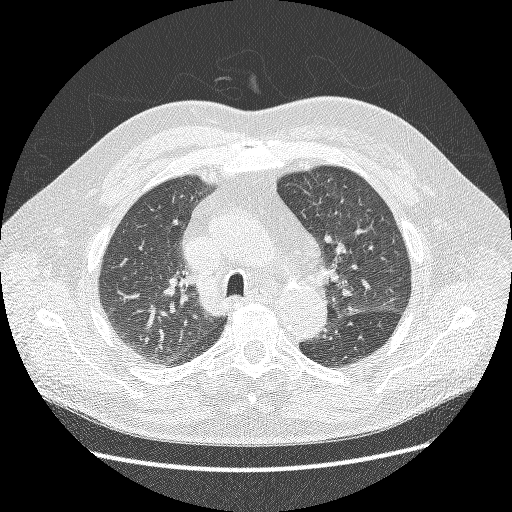
Axial chest CT slice 201 of 267 (counted from the lowest slice); tube voltage 120 kVp, convolution kernel BONE; slices 1.25 mm thick, image width 385 mm.
Pulmonary nodule, outlined by one of the four readers. Box on this slice left=345, top=309, right=357, bottom=315, that reader's outline on this slice; longest diameter on this slice 9.8 mm. Ratings by that reader, for the whole nodule: texture 1/5 (non-solid); margin 2/5; sphericity 5/5 (round); calcification absent; internal structure soft tissue; subtlety 1/5; malignancy likelihood 2/5. Scale key (1–5): texture non-solid→solid, margin indistinct→circumscribed, sphericity linear→round, subtlety extremely subtle→obvious, malignancy likelihood highly unlikely→highly suspicious of cancer. Box edges are in pixels from the top-left corner of the image.